Axial chest CT slice 93 of 156 (counted from the lowest slice); tube voltage 120 kVp, convolution kernel STANDARD; slices 2.50 mm thick, image width 330 mm.
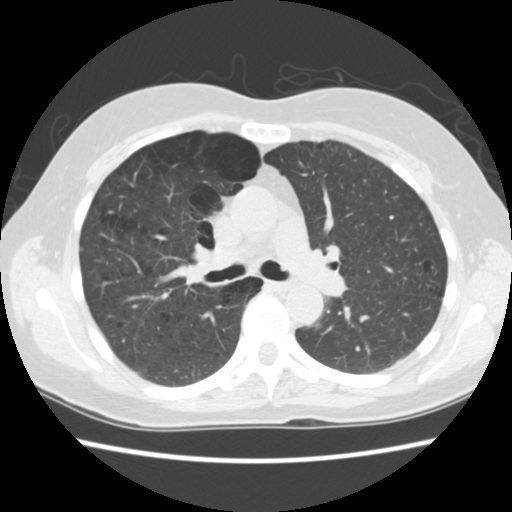
Pulmonary nodule at left=80, top=247, right=83, bottom=251 (box = that reader's outline on this slice), outlined by one of the four readers; longest diameter on this slice 2.9 mm. That reader's ratings, for the whole nodule: texture 5/5 (solid); margin 5/5 (circumscribed); sphericity 4/5; calcification absent; internal structure soft tissue; subtlety 5/5; malignancy likelihood 2/5. Scale key (1–5): texture non-solid→solid, margin indistinct→circumscribed, sphericity linear→round, subtlety extremely subtle→obvious, malignancy likelihood highly unlikely→highly suspicious of cancer. Box edges are in pixels from the top-left corner of the image.